Axial chest CT slice 194 of 209 (counted from the lowest slice); tube voltage 120 kVp, convolution kernel B30f; slices 2.00 mm thick, image width 320 mm.
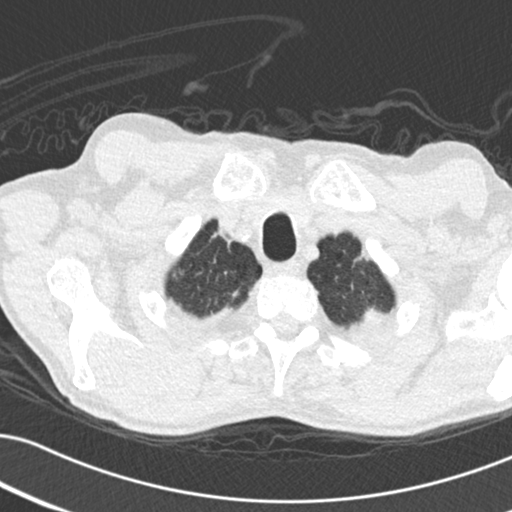
Pulmonary nodule at left=171, top=267, right=184, bottom=281 (box = the one reader's outline on this slice), outlined by two of the four readers, one of them on this slice; longest diameter on this slice 10.3 mm. Ratings, median across the readers with their spread, for the whole nodule: median texture 2.5/5 (readers ranged 1/5 (non-solid) to 4/5); median margin 3/5 (readers ranged 2/5 to 4/5); sphericity 3.5/5 at the median of two readers, spread 3/5 (ovoid) to 4/5; calcification absent, both readers agreeing; internal structure soft tissue, both readers agreeing; median subtlety 3.5/5 (readers ranged 3–4); malignancy likelihood 3.5/5 at the median of two readers, spread 3–4. Scale key (1–5): texture non-solid→solid, margin indistinct→circumscribed, sphericity linear→round, subtlety extremely subtle→obvious, malignancy likelihood highly unlikely→highly suspicious of cancer. Box edges are in pixels from the top-left corner of the image.